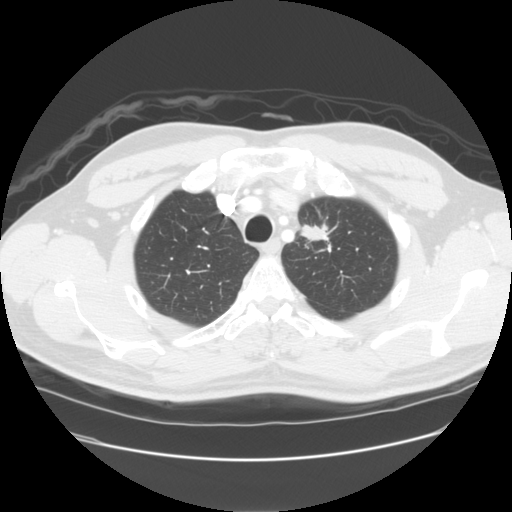
This is axial slice 116 of 137 (slice 1 is the lowest) of a chest CT; the image is 380 mm wide and the slice is 2.50 mm thick. Pulmonary nodule outlined by all four readers; box left=298, top=222, right=337, bottom=246 (the union of the readers' outlines on this slice); longest diameter on this slice 23.5–27.9 mm across the four outlines. The readers' ratings, as ranges where they differ, for the whole nodule: texture from 4/5 to 5/5 (solid) across the four readers; margin from 2/5 to 4/5 across the four readers; sphericity from 3/5 (ovoid) to 5/5 (round) across the four readers; calcification absent from all four readers; internal structure soft tissue, all four readers agreeing; subtlety 5/5 from all four readers; malignancy likelihood from 4/5 to 5/5 across the four readers. Scale key (1–5): texture non-solid→solid, margin indistinct→circumscribed, sphericity linear→round, subtlety extremely subtle→obvious, malignancy likelihood highly unlikely→highly suspicious of cancer. Box edges are in pixels from the top-left corner of the image.
Tube voltage 120 kVp; convolution kernel STANDARD.